One axial slice (105 of 257, counting up from the lowest) of a chest CT acquired at 120 kVp with the BONE kernel; the image is 321 mm wide and the slice is 1.25 mm thick.
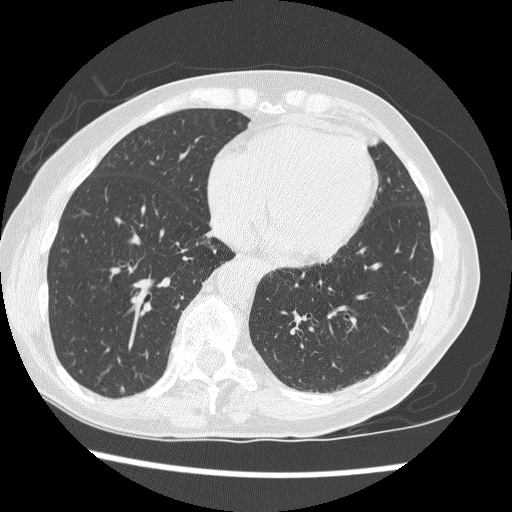
Pulmonary nodule at left=118, top=386, right=125, bottom=395 (box = that reader's outline on this slice), outlined by one of the four readers; longest diameter on this slice 6.5 mm. That reader's ratings, for the whole nodule: texture 5/5 (solid); margin 5/5 (circumscribed); sphericity 4/5; calcification absent; internal structure soft tissue; subtlety 4/5; malignancy likelihood 3/5. Scale key (1–5): texture non-solid→solid, margin indistinct→circumscribed, sphericity linear→round, subtlety extremely subtle→obvious, malignancy likelihood highly unlikely→highly suspicious of cancer. Box edges are in pixels from the top-left corner of the image.